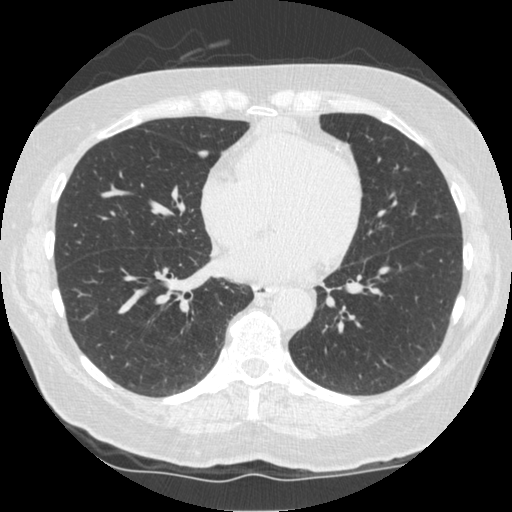
Slice 198/519 of a chest CT, counting up from the lowest; image width 330 mm, slice thickness 1.25 mm. Pulmonary nodule at left=195, top=149, right=210, bottom=159 (box = the union of the readers' outlines on this slice), outlined by all four readers; median longest diameter on this slice 8.4 mm (readers' outlines 7.3–9.6 mm). Median ratings and the readers' spread, for the whole nodule: texture 5/5 (solid), all four readers agreeing; median margin 5/5 (circumscribed) (readers ranged 4/5 to 5/5 (circumscribed)); sphericity 3/5 (ovoid) from all four readers; calcification absent from all four readers; internal structure soft tissue, all four readers agreeing; median subtlety 5/5 (readers ranged 4–5); malignancy likelihood 3/5 at the median of four readers, spread 2–4. Scale key (1–5): texture non-solid→solid, margin indistinct→circumscribed, sphericity linear→round, subtlety extremely subtle→obvious, malignancy likelihood highly unlikely→highly suspicious of cancer. Box edges are in pixels from the top-left corner of the image.
Acquired at 120 kVp and reconstructed with the STANDARD kernel.